Chest CT, axial plane, 120 kVp, kernel BONE. Slice 77/268 from the bottom of the scan; thickness 1.25 mm; image width 380 mm.
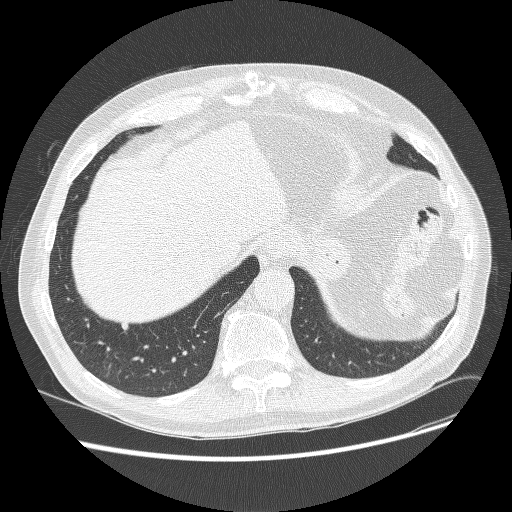
Pulmonary nodule, outlined by all four readers. Box on this slice left=120, top=322, right=130, bottom=332, the union of the readers' outlines on this slice; the four outlines give a longest diameter on this slice between 5.4 and 8.3 mm. Ratings across the readers, for the whole nodule: texture from 4/5 to 5/5 (solid) across the four readers; margin from 4/5 to 5/5 (circumscribed) across the four readers; sphericity from 3/5 (ovoid) to 4/5 across the four readers; calcification absent from all four readers; internal structure soft tissue, all four readers agreeing; subtlety rated between 3 and 4 out of 5 by the four readers; malignancy likelihood 2–4/5 (the readers disagree). Scale key (1–5): texture non-solid→solid, margin indistinct→circumscribed, sphericity linear→round, subtlety extremely subtle→obvious, malignancy likelihood highly unlikely→highly suspicious of cancer. Box edges are in pixels from the top-left corner of the image.